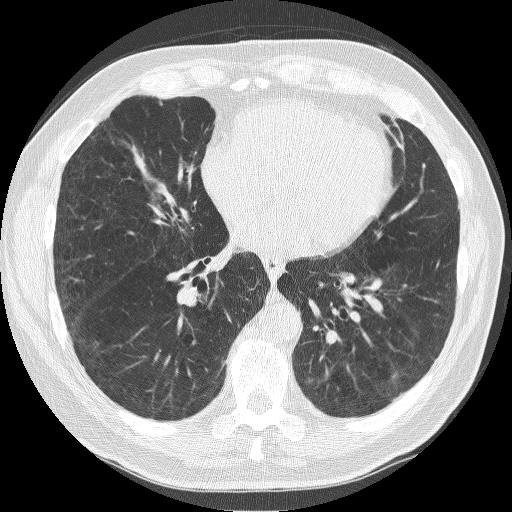
This is axial slice 95 of 237 (slice 1 is the lowest) of a chest CT; the image is 340 mm wide and the slice is 1.25 mm thick. Pulmonary nodule at left=157, top=100, right=163, bottom=106 (box = the union of the readers' outlines on this slice), outlined by two of the four readers; median longest diameter on this slice 4.5 mm (readers' outlines 3.9–5.2 mm). Ratings, median across the readers with their spread, for the whole nodule: texture 5/5 (solid), both readers agreeing; median margin 4.5/5 (readers ranged 4/5 to 5/5 (circumscribed)); median sphericity 3/5 (ovoid) (readers ranged 2/5 to 4/5); calcification absent from both readers; internal structure soft tissue from both readers; median subtlety 4.5/5 (readers ranged 4–5); malignancy likelihood 3/5 from both readers. Scale key (1–5): texture non-solid→solid, margin indistinct→circumscribed, sphericity linear→round, subtlety extremely subtle→obvious, malignancy likelihood highly unlikely→highly suspicious of cancer. Box edges are in pixels from the top-left corner of the image.
Scan settings: 120 kVp, BONE reconstruction kernel.